Axial chest CT slice 59 of 129 (counted from the lowest slice); tube voltage 140 kVp, convolution kernel BONE; slices 2.50 mm thick, image width 357 mm.
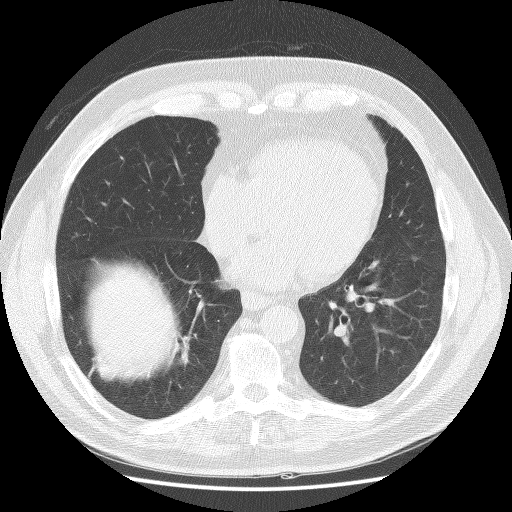
Pulmonary nodule outlined by two of the four readers; box left=411, top=255, right=417, bottom=261 (the union of the readers' outlines on this slice); the two outlines give a longest diameter on this slice between 3.5 and 5.0 mm. Ratings across the readers, for the whole nodule: texture from 3/5 (part-solid) to 4/5 across the two readers; margin from 3/5 to 5/5 (circumscribed) across the two readers; sphericity 3/5 (ovoid) from both readers; calcification absent from both readers; internal structure soft tissue, both readers agreeing; subtlety from 2/5 to 3/5 across the two readers; malignancy likelihood 1–2/5 (the readers disagree). Scale key (1–5): texture non-solid→solid, margin indistinct→circumscribed, sphericity linear→round, subtlety extremely subtle→obvious, malignancy likelihood highly unlikely→highly suspicious of cancer. Box edges are in pixels from the top-left corner of the image.